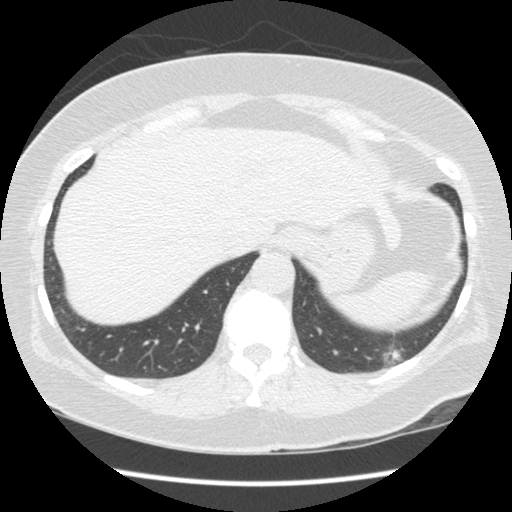
This is axial slice 32 of 154 (slice 1 is the lowest) of a chest CT; the image is 330 mm wide and the slice is 2.50 mm thick. Pulmonary nodule at left=385, top=351, right=400, bottom=364 (box = that reader's outline on this slice), outlined by one of the four readers; longest diameter on this slice 10.4 mm. Ratings by that reader, for the whole nodule: texture 3/5 (part-solid); margin 3/5; sphericity 4/5; calcification absent; internal structure soft tissue; subtlety 4/5; malignancy likelihood 1/5. Scale key (1–5): texture non-solid→solid, margin indistinct→circumscribed, sphericity linear→round, subtlety extremely subtle→obvious, malignancy likelihood highly unlikely→highly suspicious of cancer. Box edges are in pixels from the top-left corner of the image.
Acquired at 120 kVp and reconstructed with the STANDARD kernel.